Axial slice 404 of 458 of a chest CT (slice 1 is the lowest), reconstructed with the STANDARD kernel at 120 kVp; 1.25 mm slice thickness and 300 mm image width.
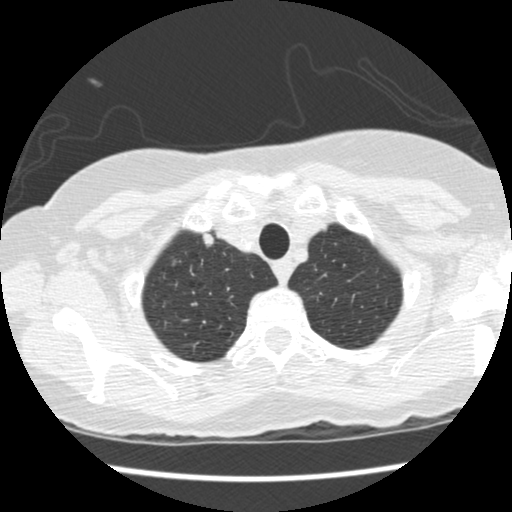
Pulmonary nodule at left=202, top=233, right=214, bottom=248 (box = the union of the readers' outlines on this slice), outlined by all four readers; longest diameter on this slice 8.7 mm on average over the four outlines (8.0–9.1 mm). Ratings, by the readers' most common answer with dissent counted, for the whole nodule: most readers (three of four) put texture at 5/5 (solid), others 4/5 (one); margin split among the readers: 4/5 (two), 5/5 (circumscribed) (two); sphericity 3/5 (ovoid) by two of four readers; the rest gave 4/5 (one), 5/5 (round) (one); calcification absent, all four readers agreeing; internal structure soft tissue, all four readers agreeing; subtlety split among the readers: 4/5 (two), 5/5 (two); malignancy likelihood 4/5 by two of four readers; the rest gave 2/5 (one), 3/5 (one). Scale key (1–5): texture non-solid→solid, margin indistinct→circumscribed, sphericity linear→round, subtlety extremely subtle→obvious, malignancy likelihood highly unlikely→highly suspicious of cancer. Box edges are in pixels from the top-left corner of the image.